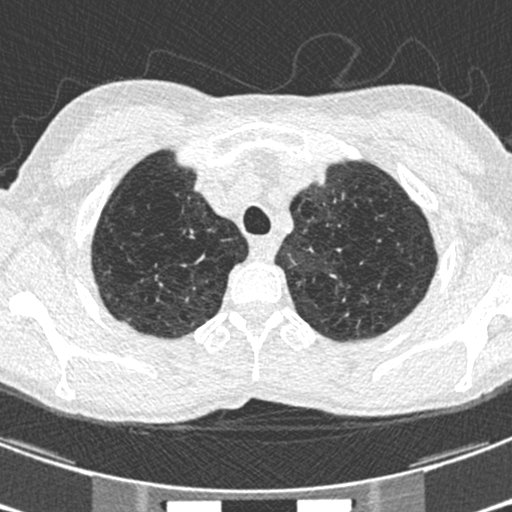
Axial chest CT slice 548 of 633 (counted from the lowest slice); tube voltage 120 kVp, convolution kernel B30f; slices 0.60 mm thick, image width 277 mm.
Pulmonary nodule at left=106, top=293, right=113, bottom=301 (box = that reader's outline on this slice), outlined by one of the four readers; longest diameter on this slice 5.4 mm. That reader's ratings, for the whole nodule: texture 3/5 (part-solid); margin 1/5 (indistinct); sphericity 4/5; calcification absent; internal structure soft tissue; subtlety 4/5; malignancy likelihood 3/5. Scale key (1–5): texture non-solid→solid, margin indistinct→circumscribed, sphericity linear→round, subtlety extremely subtle→obvious, malignancy likelihood highly unlikely→highly suspicious of cancer. Box edges are in pixels from the top-left corner of the image.